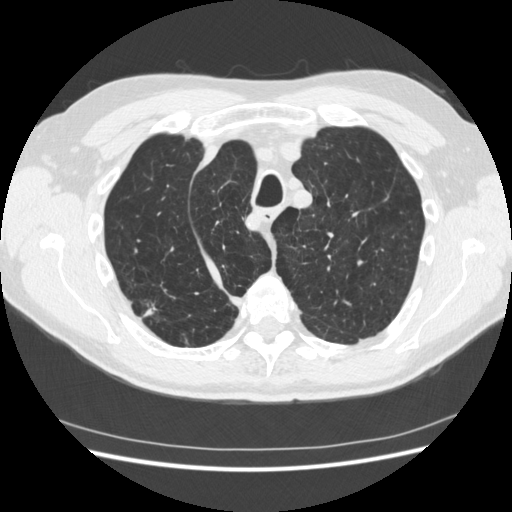
Slice 365/481 of a chest CT, counting up from the lowest; image width 360 mm, slice thickness 1.25 mm. Pulmonary nodule at left=138, top=299, right=159, bottom=319 (box = the union of the readers' outlines on this slice), outlined by all four readers; median longest diameter on this slice 12.6 mm (readers' outlines 7.6–16.4 mm). Ratings, median across the readers with their spread, for the whole nodule: texture 5/5 (solid) at the median of four readers, spread 4/5 to 5/5 (solid); margin 2.5/5 at the median of four readers, spread 1/5 (indistinct) to 4/5; sphericity 3.5/5 at the median of four readers, spread 2/5 to 5/5 (round); calcification absent from all four readers; internal structure soft tissue, all four readers agreeing; subtlety 5/5 from all four readers; malignancy likelihood 5/5 at the median of four readers, spread 4–5. Scale key (1–5): texture non-solid→solid, margin indistinct→circumscribed, sphericity linear→round, subtlety extremely subtle→obvious, malignancy likelihood highly unlikely→highly suspicious of cancer. Box edges are in pixels from the top-left corner of the image.
Tube voltage 120 kVp; convolution kernel STANDARD.